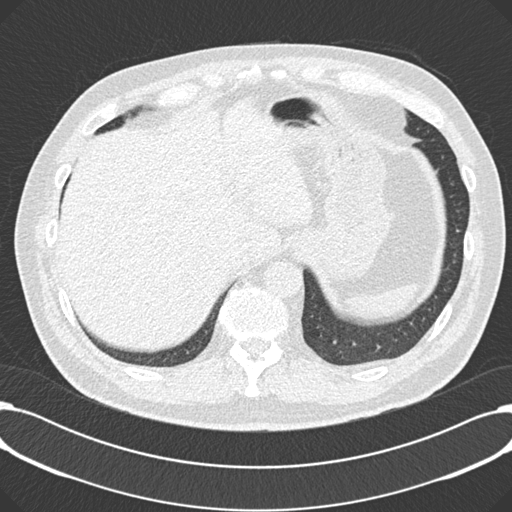
Axial chest CT slice 44 of 195 (counted from the lowest slice); tube voltage 120 kVp, convolution kernel B30f; slices 2.00 mm thick, image width 370 mm.
Pulmonary nodule at left=456, top=229, right=459, bottom=232 (box = the union of the readers' outlines on this slice), outlined by all four readers, three of them on this slice; longest diameter on this slice 2.2 mm on average over the three outlines (1.6–3.1 mm). Ratings, by the readers' most common answer with dissent counted, for the whole nodule: texture 5/5 (solid), all four readers agreeing; margin 5/5 (circumscribed) by three of four readers; the rest gave 4/5 (one); most readers (three of four) put sphericity at 4/5, others 3/5 (ovoid) (one); calcification absent from all four readers; internal structure soft tissue from all four readers; subtlety split among the readers: 4/5 (two), 5/5 (two); malignancy likelihood 3/5 by three of four readers; the rest gave 2/5 (one). Scale key (1–5): texture non-solid→solid, margin indistinct→circumscribed, sphericity linear→round, subtlety extremely subtle→obvious, malignancy likelihood highly unlikely→highly suspicious of cancer. Box edges are in pixels from the top-left corner of the image.